Axial slice 59 of 115 of a chest CT (slice 1 is the lowest), reconstructed with the BONE kernel at 140 kVp; 2.50 mm slice thickness and 300 mm image width.
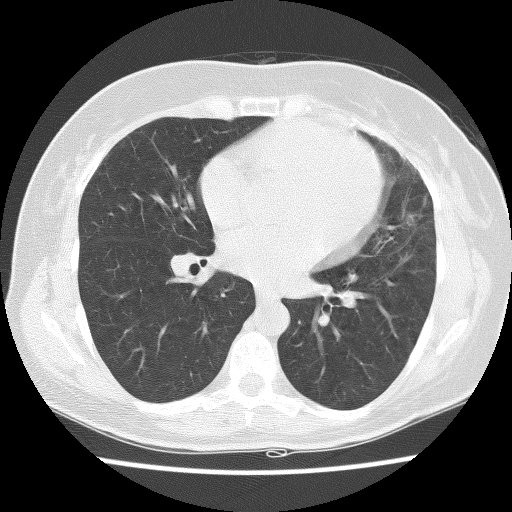
The readers outlined no nodule of 3 mm or more on this slice.